Axial chest CT slice 207 of 368 (counted from the lowest slice); tube voltage 120 kVp, convolution kernel B70f; slices 2.00 mm thick, image width 338 mm.
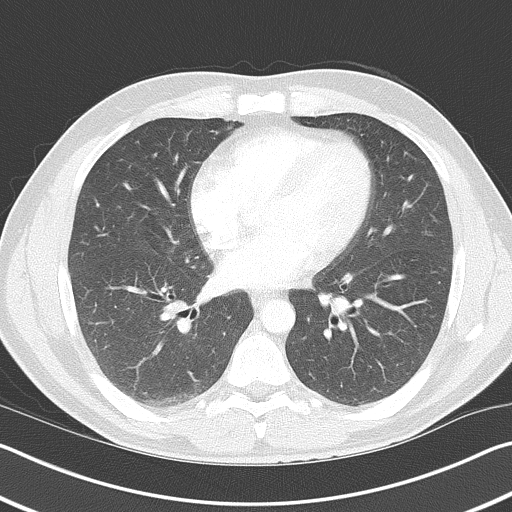
Pulmonary nodule at left=225, top=125, right=235, bottom=131 (box = that reader's outline on this slice), outlined by one of the four readers; longest diameter on this slice 7.1 mm. That reader's ratings, for the whole nodule: texture 5/5 (solid); margin 5/5 (circumscribed); sphericity 5/5 (round); calcification solid calcification; internal structure soft tissue; subtlety 5/5; malignancy likelihood 1/5. Scale key (1–5): texture non-solid→solid, margin indistinct→circumscribed, sphericity linear→round, subtlety extremely subtle→obvious, malignancy likelihood highly unlikely→highly suspicious of cancer. Box edges are in pixels from the top-left corner of the image.